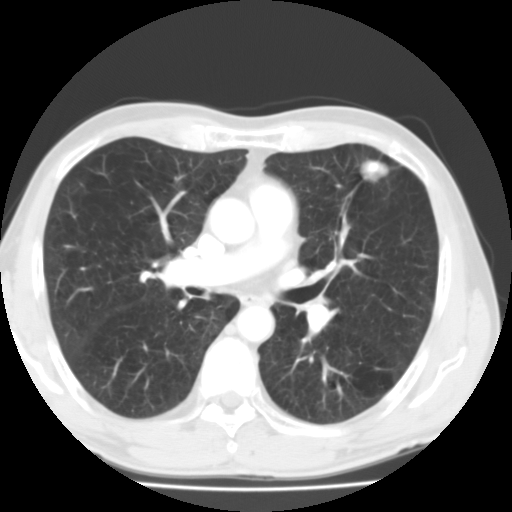
Axial chest CT slice 66 of 119 (counted from the lowest slice); tube voltage 135 kVp, convolution kernel FC01; slices 3.00 mm thick, image width 328 mm.
Pulmonary nodule outlined by all four readers; box left=360, top=159, right=391, bottom=184 (the union of the readers' outlines on this slice); the four outlines give a longest diameter on this slice between 14.6 and 20.1 mm. Ratings across the readers, for the whole nodule: texture 5/5 (solid), all four readers agreeing; margin from 4/5 to 5/5 (circumscribed) across the four readers; sphericity from 3/5 (ovoid) to 4/5 across the four readers; calcification: absent (three), central calcification (one); internal structure soft tissue, all four readers agreeing; subtlety 5/5, all four readers agreeing; malignancy likelihood rated between 1 and 5 out of 5 by the four readers. Scale key (1–5): texture non-solid→solid, margin indistinct→circumscribed, sphericity linear→round, subtlety extremely subtle→obvious, malignancy likelihood highly unlikely→highly suspicious of cancer. Box edges are in pixels from the top-left corner of the image.